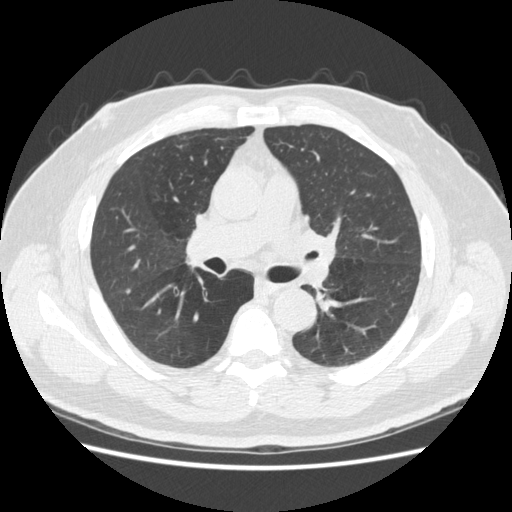
Axial slice 262 of 465 of a chest CT (slice 1 is the lowest), reconstructed with the STANDARD kernel at 120 kVp; 1.25 mm slice thickness and 360 mm image width.
Pulmonary nodule at left=126, top=288, right=130, bottom=294 (box = that reader's outline on this slice), outlined by one of the four readers; longest diameter on this slice 5.1 mm. That reader's ratings, for the whole nodule: texture 5/5 (solid); margin 5/5 (circumscribed); sphericity 4/5; calcification absent; internal structure soft tissue; subtlety 4/5; malignancy likelihood 2/5. Scale key (1–5): texture non-solid→solid, margin indistinct→circumscribed, sphericity linear→round, subtlety extremely subtle→obvious, malignancy likelihood highly unlikely→highly suspicious of cancer. Box edges are in pixels from the top-left corner of the image.